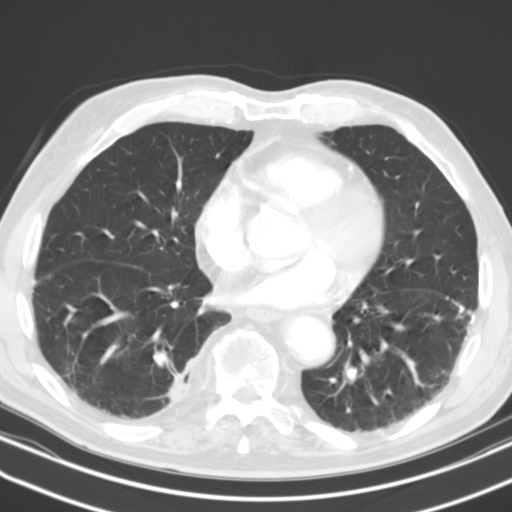
Axial slice 58 of 127 of a chest CT (slice 1 is the lowest), reconstructed with the B31s kernel at 130 kVp; 3.00 mm slice thickness and 342 mm image width.
Pulmonary nodule outlined by two of the four readers; box left=167, top=376, right=184, bottom=402 (the union of the readers' outlines on this slice); longest diameter on this slice 17.4–19.1 mm across the two outlines. Ratings across the readers, for the whole nodule: texture 5/5 (solid) from both readers; margin 4/5 from both readers; sphericity from 2/5 to 3/5 (ovoid) across the two readers; calcification absent, both readers agreeing; internal structure soft tissue, both readers agreeing; subtlety 5/5 from both readers; malignancy likelihood 2–3/5 (the readers disagree). Scale key (1–5): texture non-solid→solid, margin indistinct→circumscribed, sphericity linear→round, subtlety extremely subtle→obvious, malignancy likelihood highly unlikely→highly suspicious of cancer. Box edges are in pixels from the top-left corner of the image.